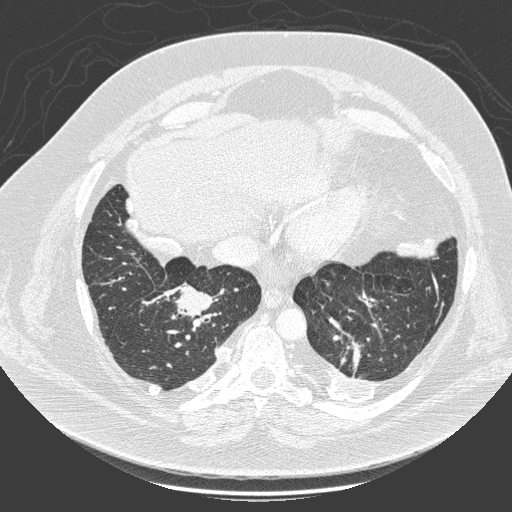
One axial slice (72 of 280, counting up from the lowest) of a chest CT acquired at 140 kVp with the D kernel; the image is 410 mm wide and the slice is 1.00 mm thick.
Pulmonary nodule, outlined by one of the four readers. Box on this slice left=177, top=285, right=211, bottom=316, that reader's outline on this slice; longest diameter on this slice 28.0 mm. That reader's ratings, for the whole nodule: texture 5/5 (solid); margin 4/5; sphericity 5/5 (round); calcification non-central calcification; internal structure soft tissue; subtlety 5/5; malignancy likelihood 5/5. Scale key (1–5): texture non-solid→solid, margin indistinct→circumscribed, sphericity linear→round, subtlety extremely subtle→obvious, malignancy likelihood highly unlikely→highly suspicious of cancer. Box edges are in pixels from the top-left corner of the image.